Axial slice 110 of 246 of a chest CT (slice 1 is the lowest), reconstructed with the BONE kernel at 120 kVp; 1.25 mm slice thickness and 360 mm image width.
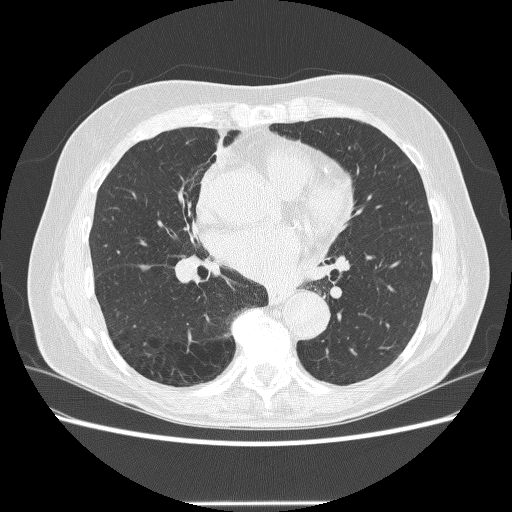
Pulmonary nodule at left=140, top=266, right=150, bottom=271 (box = that reader's outline on this slice), outlined by one of the four readers; longest diameter on this slice 7.2 mm. Ratings by that reader, for the whole nodule: texture 5/5 (solid); margin 5/5 (circumscribed); sphericity 3/5 (ovoid); calcification absent; internal structure soft tissue; subtlety 4/5; malignancy likelihood 3/5. Scale key (1–5): texture non-solid→solid, margin indistinct→circumscribed, sphericity linear→round, subtlety extremely subtle→obvious, malignancy likelihood highly unlikely→highly suspicious of cancer. Box edges are in pixels from the top-left corner of the image.